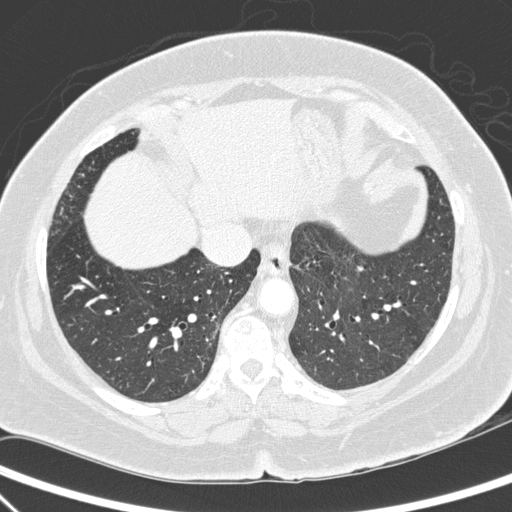
Chest CT, axial plane, 140 kVp, kernel D. Slice 89/272 from the bottom of the scan; thickness 1.00 mm; image width 346 mm.
Pulmonary nodule outlined by two of the four readers; box left=355, top=264, right=364, bottom=272 (the union of the readers' outlines on this slice); the two outlines give a longest diameter on this slice between 3.9 and 7.7 mm. Ratings across the readers, for the whole nodule: texture 5/5 (solid), both readers agreeing; margin from 4/5 to 5/5 (circumscribed) across the two readers; sphericity from 2/5 to 4/5 across the two readers; calcification absent from both readers; internal structure soft tissue from both readers; subtlety from 1/5 to 4/5 across the two readers; malignancy likelihood 1–3/5 (the readers disagree). Scale key (1–5): texture non-solid→solid, margin indistinct→circumscribed, sphericity linear→round, subtlety extremely subtle→obvious, malignancy likelihood highly unlikely→highly suspicious of cancer. Box edges are in pixels from the top-left corner of the image.